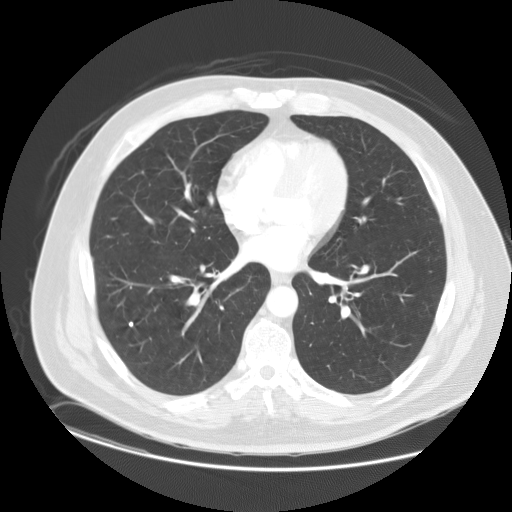
One axial slice (71 of 147, counting up from the lowest) of a chest CT acquired at 120 kVp with the STANDARD kernel; the image is 440 mm wide and the slice is 2.50 mm thick.
Pulmonary nodule outlined by two of the four readers; box left=128, top=321, right=134, bottom=328 (the union of the readers' outlines on this slice); the two outlines give a longest diameter on this slice between 6.2 and 6.3 mm. The readers' ratings, as ranges where they differ, for the whole nodule: texture 5/5 (solid), both readers agreeing; margin 5/5 (circumscribed), both readers agreeing; sphericity 5/5 (round), both readers agreeing; calcification solid calcification from both readers; internal structure soft tissue, both readers agreeing; subtlety 4–5/5 (the readers disagree); malignancy likelihood 1/5, both readers agreeing. Scale key (1–5): texture non-solid→solid, margin indistinct→circumscribed, sphericity linear→round, subtlety extremely subtle→obvious, malignancy likelihood highly unlikely→highly suspicious of cancer. Box edges are in pixels from the top-left corner of the image.